Axial chest CT slice 256 of 535 (counted from the lowest slice); tube voltage 120 kVp, convolution kernel STANDARD; slices 1.25 mm thick, image width 340 mm.
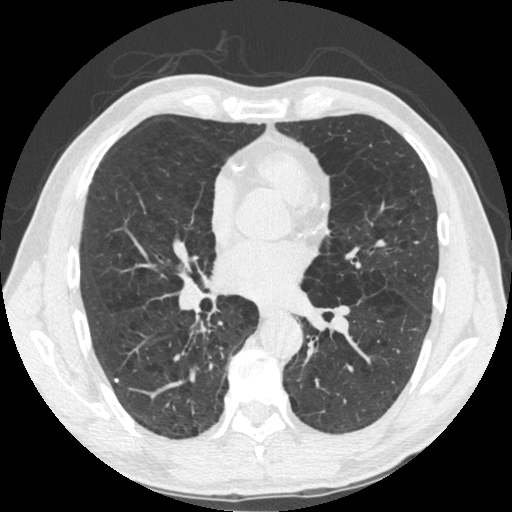
Pulmonary nodule at left=114, top=378, right=119, bottom=383 (box = that reader's outline on this slice), outlined by one of the four readers; longest diameter on this slice 3.9 mm. Ratings by that reader, for the whole nodule: texture 5/5 (solid); margin 5/5 (circumscribed); sphericity 5/5 (round); calcification solid calcification; internal structure soft tissue; subtlety 5/5; malignancy likelihood 1/5. Scale key (1–5): texture non-solid→solid, margin indistinct→circumscribed, sphericity linear→round, subtlety extremely subtle→obvious, malignancy likelihood highly unlikely→highly suspicious of cancer. Box edges are in pixels from the top-left corner of the image.